Axial slice 270 of 423 of a chest CT (slice 1 is the lowest), reconstructed with the B30f kernel at 120 kVp; 0.75 mm slice thickness and 266 mm image width.
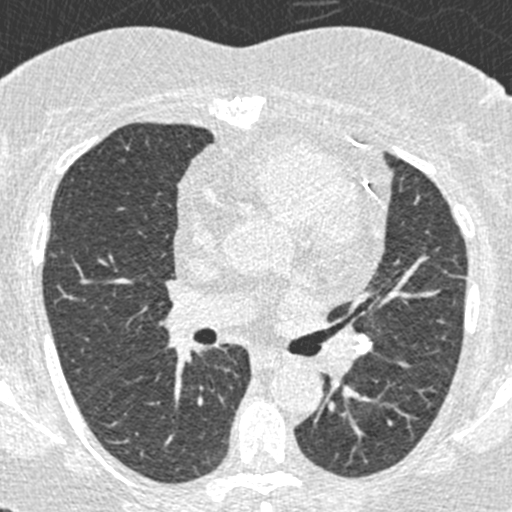
Pulmonary nodule outlined by all four readers, two of them on this slice; box left=397, top=360, right=410, bottom=368 (the union of the readers' outlines on this slice); longest diameter on this slice 5.4 mm on average over the two outlines (3.7–7.0 mm). Ratings, by the readers' most common answer with dissent counted, for the whole nodule: texture 5/5 (solid) from all four readers; margin 5/5 (circumscribed), all four readers agreeing; sphericity 3/5 (ovoid) by two of four readers; the rest gave 4/5 (one), 5/5 (round) (one); calcification solid calcification from all four readers; internal structure soft tissue from all four readers; most readers (three of four) put subtlety at 5/5, others 4/5 (one); malignancy likelihood 1/5, all four readers agreeing. Scale key (1–5): texture non-solid→solid, margin indistinct→circumscribed, sphericity linear→round, subtlety extremely subtle→obvious, malignancy likelihood highly unlikely→highly suspicious of cancer. Box edges are in pixels from the top-left corner of the image.